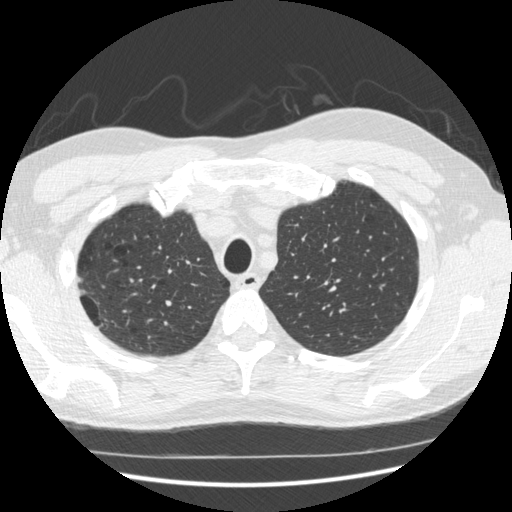
Chest CT, axial plane, 120 kVp, kernel STANDARD. Slice 415/509 from the bottom of the scan; thickness 1.25 mm; image width 360 mm.
Pulmonary nodule at left=77, top=276, right=82, bottom=282 (box = that reader's outline on this slice), outlined by one of the four readers; longest diameter on this slice 5.5 mm. That reader's ratings, for the whole nodule: texture 5/5 (solid); margin 4/5; sphericity 3/5 (ovoid); calcification absent; internal structure soft tissue; subtlety 3/5; malignancy likelihood 2/5. Scale key (1–5): texture non-solid→solid, margin indistinct→circumscribed, sphericity linear→round, subtlety extremely subtle→obvious, malignancy likelihood highly unlikely→highly suspicious of cancer. Box edges are in pixels from the top-left corner of the image.